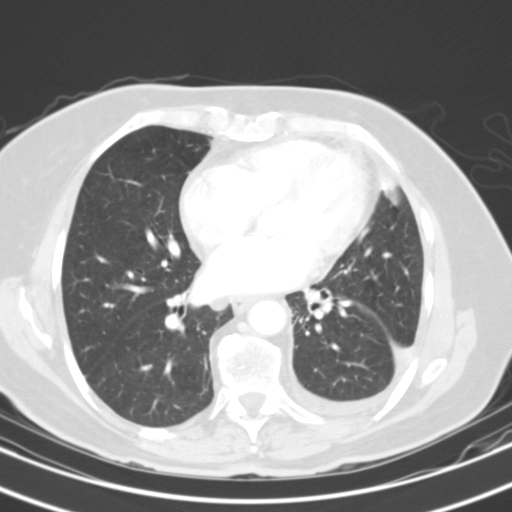
Slice 62/121 of a chest CT, counting up from the lowest; image width 314 mm, slice thickness 3.00 mm. Pulmonary nodule outlined by two of the four readers; box left=381, top=177, right=398, bottom=206 (the union of the readers' outlines on this slice); longest diameter on this slice 18.9 mm on average over the two outlines (18.9 mm). The readers' prevailing ratings and who disagreed, for the whole nodule: texture 5/5 (solid) from both readers; margin split among the readers: 3/5 (one), 4/5 (one); sphericity split among the readers: 4/5 (one), 5/5 (round) (one); calcification absent, both readers agreeing; internal structure soft tissue from both readers; subtlety split among the readers: 3/5 (one), 5/5 (one); malignancy likelihood split among the readers: 3/5 (one), 4/5 (one). Scale key (1–5): texture non-solid→solid, margin indistinct→circumscribed, sphericity linear→round, subtlety extremely subtle→obvious, malignancy likelihood highly unlikely→highly suspicious of cancer. Box edges are in pixels from the top-left corner of the image.
Scan settings: 130 kVp, B31s reconstruction kernel.